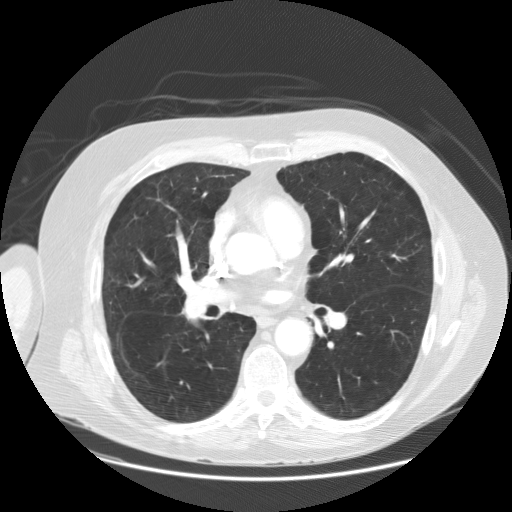
Axial slice 81 of 149 of a chest CT (slice 1 is the lowest), reconstructed with the STANDARD kernel at 120 kVp; 2.50 mm slice thickness and 420 mm image width.
None of the four readers outlined a nodule of 3 mm or more on this slice.